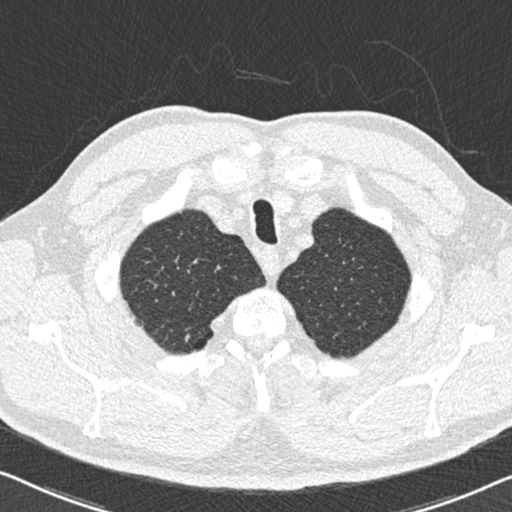
One axial slice (510 of 558, counting up from the lowest) of a chest CT acquired at 120 kVp with the B30f kernel; the image is 332 mm wide and the slice is 0.75 mm thick.
Pulmonary nodule at left=184, top=333, right=191, bottom=343 (box = the union of the readers' outlines on this slice), outlined by all four readers; median longest diameter on this slice 4.8 mm (readers' outlines 3.8–6.8 mm). Median ratings and the readers' spread, for the whole nodule: median texture 5/5 (solid) (readers ranged 4/5 to 5/5 (solid)); median margin 4.5/5 (readers ranged 4/5 to 5/5 (circumscribed)); median sphericity 3/5 (ovoid) (readers ranged 2/5 to 5/5 (round)); calcification: absent (three), solid calcification (one); internal structure soft tissue from all four readers; subtlety 3.5/5 at the median of four readers, spread 3–5; malignancy likelihood 2/5 at the median of four readers, spread 1–3. Scale key (1–5): texture non-solid→solid, margin indistinct→circumscribed, sphericity linear→round, subtlety extremely subtle→obvious, malignancy likelihood highly unlikely→highly suspicious of cancer. Box edges are in pixels from the top-left corner of the image.